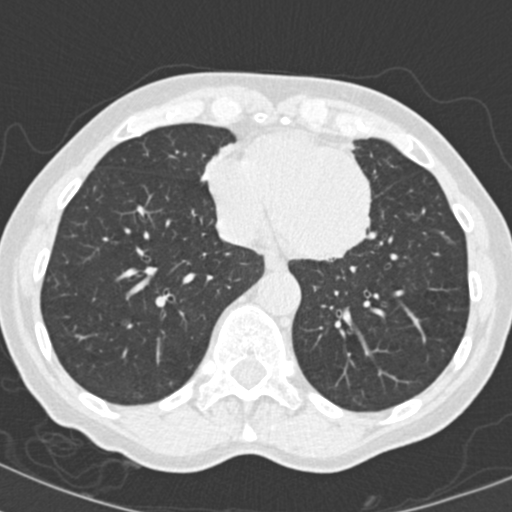
Axial chest CT slice 77 of 202 (counted from the lowest slice); 2.00 mm thick, image width 290 mm. Pulmonary nodule outlined by all four readers, two of them on this slice; box left=169, top=381, right=173, bottom=387 (the union of the readers' outlines on this slice); longest diameter on this slice 2.0–3.8 mm across the two outlines. Ratings across the readers, for the whole nodule: texture from 3/5 (part-solid) to 5/5 (solid) across the four readers; margin from 1/5 (indistinct) to 5/5 (circumscribed) across the four readers; sphericity from 2/5 to 5/5 (round) across the four readers; calcification: absent (three), central calcification (one); internal structure soft tissue from all four readers; subtlety 3–4/5 (the readers disagree); malignancy likelihood from 1/5 to 3/5 across the four readers. Scale key (1–5): texture non-solid→solid, margin indistinct→circumscribed, sphericity linear→round, subtlety extremely subtle→obvious, malignancy likelihood highly unlikely→highly suspicious of cancer. Box edges are in pixels from the top-left corner of the image.
Tube voltage 120 kVp; convolution kernel B30f.